Axial chest CT slice 63 of 150 (counted from the lowest slice); tube voltage 120 kVp, convolution kernel LUNG; slices 2.50 mm thick, image width 400 mm.
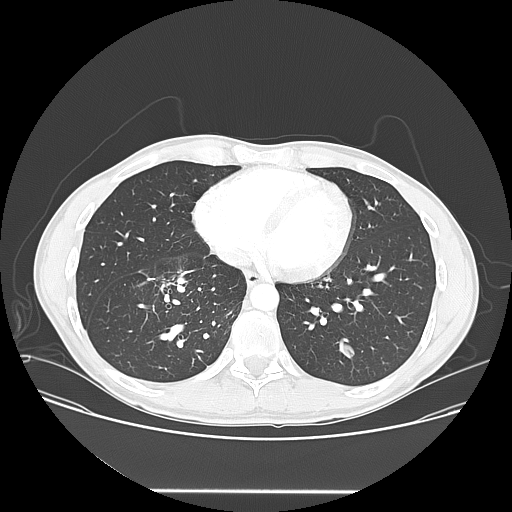
Pulmonary nodule, outlined by all four readers, three of them on this slice. Box on this slice left=340, top=344, right=355, bottom=358, the union of the readers' outlines on this slice; longest diameter on this slice 13.0 mm on average over the three outlines (12.4–13.8 mm). The readers' prevailing ratings and who disagreed, for the whole nodule: most readers (three of four) put texture at 5/5 (solid), others 4/5 (one); margin 5/5 (circumscribed) by three of four readers; the rest gave 4/5 (one); sphericity 2/5 by two of four readers; the rest gave 3/5 (ovoid) (one), 5/5 (round) (one); calcification absent from all four readers; internal structure soft tissue from all four readers; subtlety 4/5 by two of four readers; the rest gave 3/5 (one), 5/5 (one); malignancy likelihood split among the readers: 2/5 (two), 4/5 (two). Scale key (1–5): texture non-solid→solid, margin indistinct→circumscribed, sphericity linear→round, subtlety extremely subtle→obvious, malignancy likelihood highly unlikely→highly suspicious of cancer. Box edges are in pixels from the top-left corner of the image.